Axial chest CT slice 255 of 500 (counted from the lowest slice); tube voltage 120 kVp, convolution kernel STANDARD; slices 1.25 mm thick, image width 360 mm.
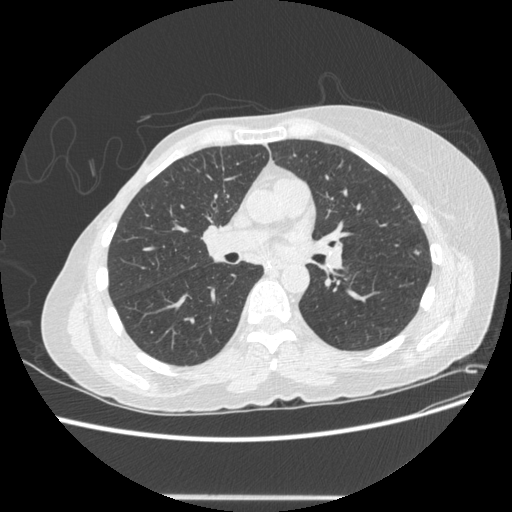
Pulmonary nodule, outlined by all four readers. Box on this slice left=413, top=249, right=421, bottom=255, the union of the readers' outlines on this slice; median longest diameter on this slice 4.8 mm (readers' outlines 4.5–6.5 mm). Ratings, median across the readers with their spread, for the whole nodule: texture 3/5 (part-solid) at the median of four readers, spread 1/5 (non-solid) to 5/5 (solid); median margin 3/5 (readers ranged 1/5 (indistinct) to 5/5 (circumscribed)); median sphericity 4.5/5 (readers ranged 3/5 (ovoid) to 5/5 (round)); calcification absent, all four readers agreeing; internal structure soft tissue from all four readers; median subtlety 4.5/5 (readers ranged 3–5); median malignancy likelihood 4/5 (readers ranged 3–5). Scale key (1–5): texture non-solid→solid, margin indistinct→circumscribed, sphericity linear→round, subtlety extremely subtle→obvious, malignancy likelihood highly unlikely→highly suspicious of cancer. Box edges are in pixels from the top-left corner of the image.